One axial slice (176 of 265, counting up from the lowest) of a chest CT acquired at 120 kVp with the BONE kernel; the image is 340 mm wide and the slice is 1.25 mm thick.
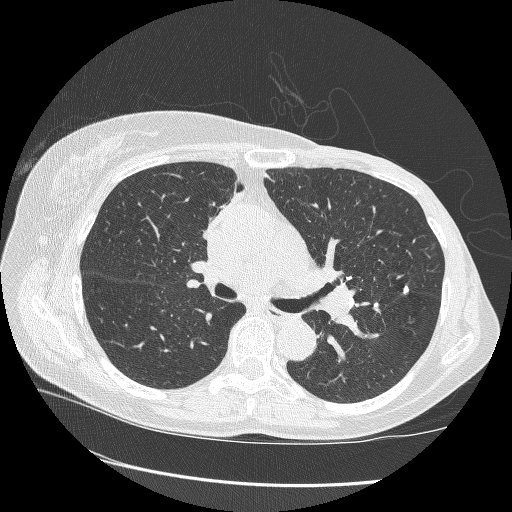
Pulmonary nodule outlined by all four readers; box left=403, top=285, right=409, bottom=295 (the union of the readers' outlines on this slice); the four outlines give a longest diameter on this slice between 5.5 and 6.8 mm. The readers' ratings, as ranges where they differ, for the whole nodule: texture 5/5 (solid), all four readers agreeing; margin from 4/5 to 5/5 (circumscribed) across the four readers; sphericity from 3/5 (ovoid) to 5/5 (round) across the four readers; calcification: solid calcification (three), absent (one); internal structure soft tissue, all four readers agreeing; subtlety 4–5/5 (the readers disagree); malignancy likelihood 1–4/5 (the readers disagree). Scale key (1–5): texture non-solid→solid, margin indistinct→circumscribed, sphericity linear→round, subtlety extremely subtle→obvious, malignancy likelihood highly unlikely→highly suspicious of cancer. Box edges are in pixels from the top-left corner of the image.